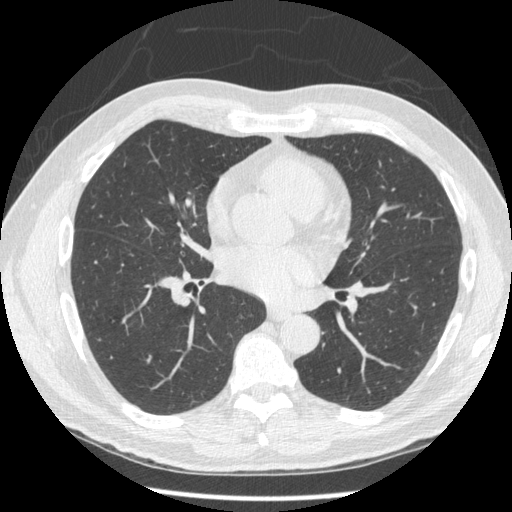
Chest CT, axial plane, 120 kVp, kernel STANDARD. Slice 208/452 from the bottom of the scan; thickness 1.25 mm; image width 360 mm.
The readers outlined no nodule of 3 mm or more on this slice.